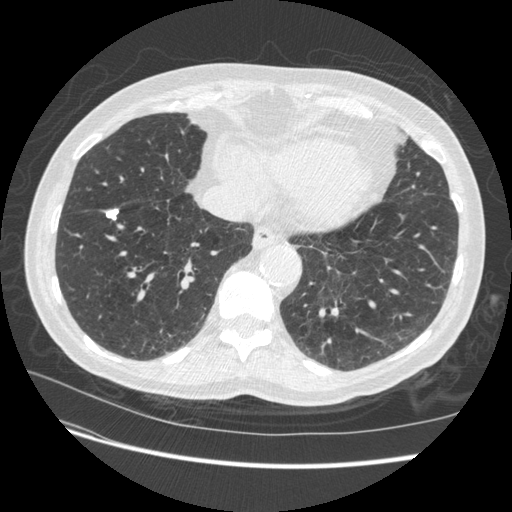
Slice 136/509 of a chest CT, counting up from the lowest; image width 360 mm, slice thickness 1.25 mm. Pulmonary nodule at left=106, top=208, right=119, bottom=221 (box = the union of the readers' outlines on this slice), outlined by three of the four readers; longest diameter on this slice 9.2–10.5 mm across the three outlines. Ratings across the readers, for the whole nodule: texture 5/5 (solid), all three readers agreeing; margin from 4/5 to 5/5 (circumscribed) across the three readers; sphericity from 3/5 (ovoid) to 4/5 across the three readers; calcification solid calcification, all three readers agreeing; internal structure soft tissue, all three readers agreeing; subtlety rated between 4 and 5 out of 5 by the three readers; malignancy likelihood 1/5 from all three readers. Scale key (1–5): texture non-solid→solid, margin indistinct→circumscribed, sphericity linear→round, subtlety extremely subtle→obvious, malignancy likelihood highly unlikely→highly suspicious of cancer. Box edges are in pixels from the top-left corner of the image.
Scan settings: 120 kVp, STANDARD reconstruction kernel.